One axial slice (176 of 260, counting up from the lowest) of a chest CT acquired at 120 kVp with the B45f kernel; the image is 320 mm wide and the slice is 1.00 mm thick.
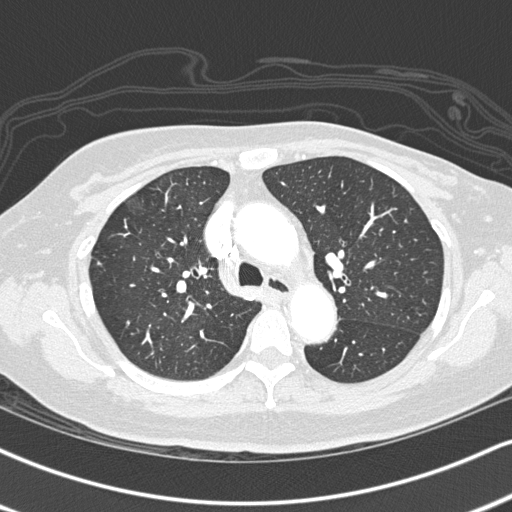
Pulmonary nodule, outlined by two of the four readers. Box on this slice left=97, top=260, right=103, bottom=266, the union of the readers' outlines on this slice; median longest diameter on this slice 4.7 mm (readers' outlines 4.0–5.3 mm). Median ratings and the readers' spread, for the whole nodule: median texture 3.5/5 (readers ranged 2/5 to 5/5 (solid)); margin 3/5 at the median of two readers, spread 1/5 (indistinct) to 5/5 (circumscribed); sphericity 4.5/5 at the median of two readers, spread 4/5 to 5/5 (round); calcification absent from both readers; internal structure soft tissue from both readers; subtlety 3/5, both readers agreeing; malignancy likelihood 2/5, both readers agreeing. Scale key (1–5): texture non-solid→solid, margin indistinct→circumscribed, sphericity linear→round, subtlety extremely subtle→obvious, malignancy likelihood highly unlikely→highly suspicious of cancer. Box edges are in pixels from the top-left corner of the image.